Axial chest CT slice 47 of 141 (counted from the lowest slice); tube voltage 120 kVp, convolution kernel LUNG; slices 2.50 mm thick, image width 420 mm.
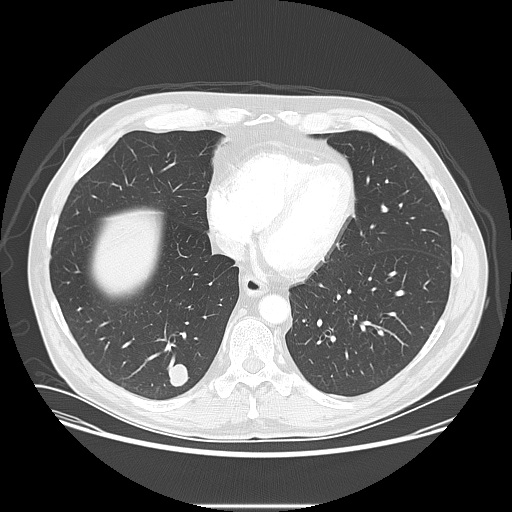
Pulmonary nodule at left=167, top=363, right=188, bottom=387 (box = the union of the readers' outlines on this slice), outlined by all four readers; longest diameter on this slice 18.2–21.0 mm across the four outlines. The readers' ratings, as ranges where they differ, for the whole nodule: texture 5/5 (solid), all four readers agreeing; margin from 4/5 to 5/5 (circumscribed) across the four readers; sphericity from 3/5 (ovoid) to 4/5 across the four readers; calcification absent from all four readers; internal structure soft tissue, all four readers agreeing; subtlety from 4/5 to 5/5 across the four readers; malignancy likelihood 3–5/5 (the readers disagree). Scale key (1–5): texture non-solid→solid, margin indistinct→circumscribed, sphericity linear→round, subtlety extremely subtle→obvious, malignancy likelihood highly unlikely→highly suspicious of cancer. Box edges are in pixels from the top-left corner of the image.